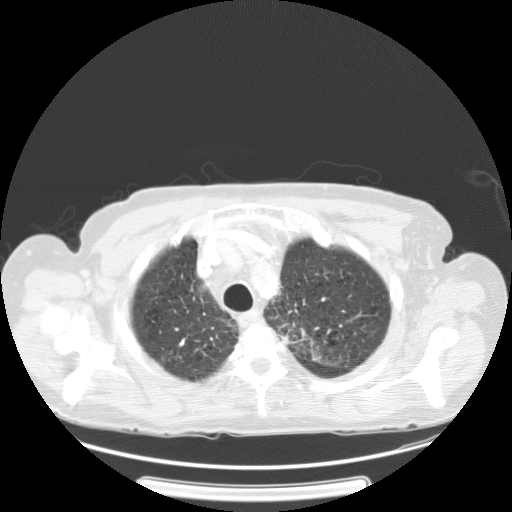
One axial slice (112 of 137, counting up from the lowest) of a chest CT acquired at 120 kVp with the STANDARD kernel; the image is 400 mm wide and the slice is 2.50 mm thick.
Pulmonary nodule, outlined by one of the four readers. Box on this slice left=282, top=337, right=289, bottom=345, that reader's outline on this slice; longest diameter on this slice 7.0 mm. Ratings by that reader, for the whole nodule: texture 3/5 (part-solid); margin 1/5 (indistinct); sphericity 4/5; calcification absent; internal structure soft tissue; subtlety 4/5; malignancy likelihood 3/5. Scale key (1–5): texture non-solid→solid, margin indistinct→circumscribed, sphericity linear→round, subtlety extremely subtle→obvious, malignancy likelihood highly unlikely→highly suspicious of cancer. Box edges are in pixels from the top-left corner of the image.